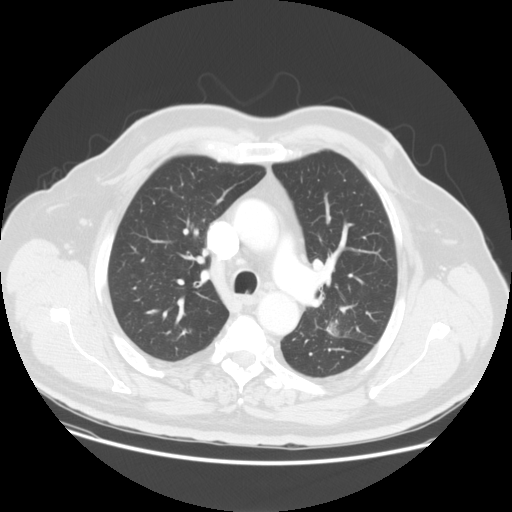
Axial chest CT slice 107 of 149 (counted from the lowest slice); tube voltage 120 kVp, convolution kernel STANDARD; slices 2.50 mm thick, image width 400 mm.
Pulmonary nodule, outlined by three of the four readers, two of them on this slice. Box on this slice left=326, top=321, right=339, bottom=336, the union of the readers' outlines on this slice; longest diameter on this slice 11.7 mm on average over the two outlines (9.8–13.7 mm). The readers' prevailing ratings and who disagreed, for the whole nodule: texture 5/5 (solid), all three readers agreeing; margin 4/5 by two of three readers; the rest gave 5/5 (circumscribed) (one); most readers (two of three) put sphericity at 4/5, others 5/5 (round) (one); calcification absent, all three readers agreeing; internal structure soft tissue from all three readers; subtlety 5/5, all three readers agreeing; malignancy likelihood 5/5 by two of three readers; the rest gave 4/5 (one). Scale key (1–5): texture non-solid→solid, margin indistinct→circumscribed, sphericity linear→round, subtlety extremely subtle→obvious, malignancy likelihood highly unlikely→highly suspicious of cancer. Box edges are in pixels from the top-left corner of the image.